Chest CT, axial plane, 120 kVp, kernel B45f. Slice 220/326 from the bottom of the scan; thickness 1.00 mm; image width 330 mm.
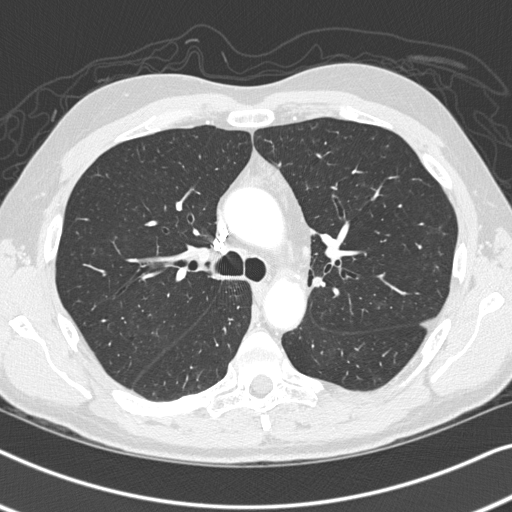
Pulmonary nodule at left=312, top=276, right=322, bottom=287 (box = the union of the readers' outlines on this slice), outlined by two of the four readers; the two outlines give a longest diameter on this slice between 7.0 and 7.9 mm. Ratings across the readers, for the whole nodule: texture 5/5 (solid) from both readers; margin 5/5 (circumscribed) from both readers; sphericity from 3/5 (ovoid) to 5/5 (round) across the two readers; calcification absent from both readers; internal structure soft tissue from both readers; subtlety 3–4/5 (the readers disagree); malignancy likelihood 2–3/5 (the readers disagree). Scale key (1–5): texture non-solid→solid, margin indistinct→circumscribed, sphericity linear→round, subtlety extremely subtle→obvious, malignancy likelihood highly unlikely→highly suspicious of cancer. Box edges are in pixels from the top-left corner of the image.